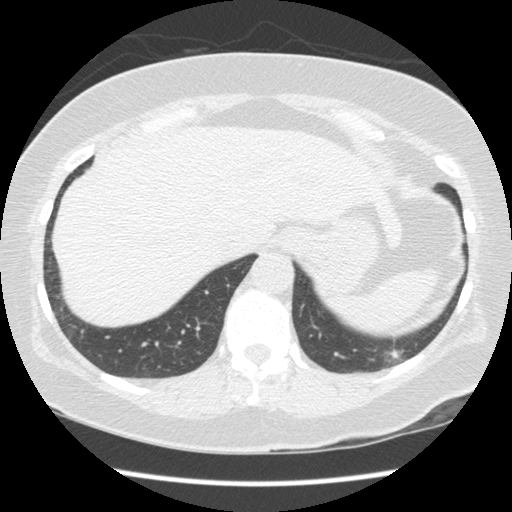
Axial chest CT slice 31 of 154 (counted from the lowest slice); tube voltage 120 kVp, convolution kernel STANDARD; slices 2.50 mm thick, image width 330 mm.
Pulmonary nodule at left=390, top=351, right=399, bottom=358 (box = that reader's outline on this slice), outlined by one of the four readers; longest diameter on this slice 6.3 mm. That reader's ratings, for the whole nodule: texture 3/5 (part-solid); margin 3/5; sphericity 4/5; calcification absent; internal structure soft tissue; subtlety 4/5; malignancy likelihood 1/5. Scale key (1–5): texture non-solid→solid, margin indistinct→circumscribed, sphericity linear→round, subtlety extremely subtle→obvious, malignancy likelihood highly unlikely→highly suspicious of cancer. Box edges are in pixels from the top-left corner of the image.